Axial chest CT slice 122 of 280 (counted from the lowest slice); tube voltage 120 kVp, convolution kernel B; slices 2.00 mm thick, image width 412 mm.
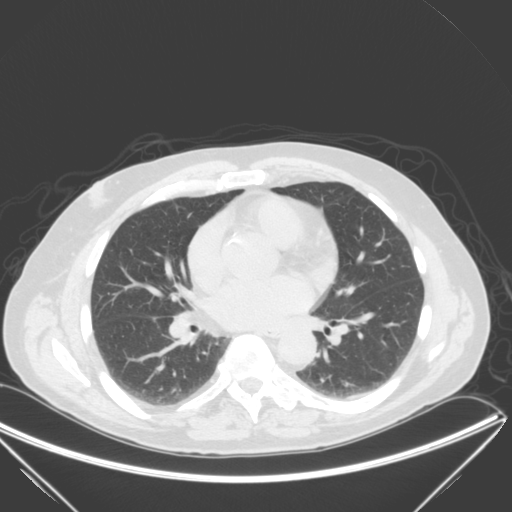
The readers outlined no nodule of 3 mm or more on this slice.